Axial chest CT slice 69 of 280 (counted from the lowest slice); tube voltage 120 kVp, convolution kernel D; slices 1.00 mm thick, image width 341 mm.
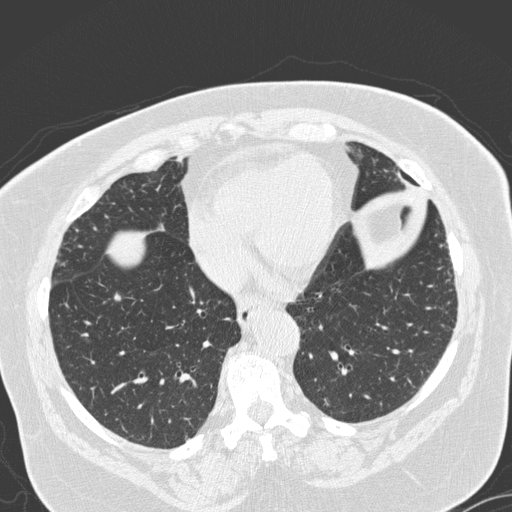
Pulmonary nodule outlined by two of the four readers; box left=114, top=293, right=121, bottom=301 (the union of the readers' outlines on this slice); longest diameter on this slice 5.7 mm on average over the two outlines (5.2–6.3 mm). Ratings, by the readers' most common answer with dissent counted, for the whole nodule: texture split among the readers: 4/5 (one), 5/5 (solid) (one); margin split among the readers: 3/5 (one), 5/5 (circumscribed) (one); sphericity split among the readers: 3/5 (ovoid) (one), 5/5 (round) (one); calcification absent, both readers agreeing; internal structure soft tissue, both readers agreeing; subtlety split among the readers: 2/5 (one), 3/5 (one); malignancy likelihood split among the readers: 2/5 (one), 3/5 (one). Scale key (1–5): texture non-solid→solid, margin indistinct→circumscribed, sphericity linear→round, subtlety extremely subtle→obvious, malignancy likelihood highly unlikely→highly suspicious of cancer. Box edges are in pixels from the top-left corner of the image.